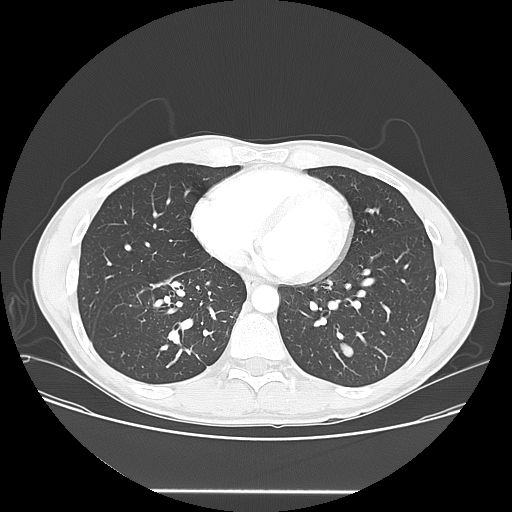
One axial slice (66 of 150, counting up from the lowest) of a chest CT acquired at 120 kVp with the LUNG kernel; the image is 400 mm wide and the slice is 2.50 mm thick.
Pulmonary nodule at left=340, top=342, right=354, bottom=357 (box = the union of the readers' outlines on this slice), outlined by all four readers; longest diameter on this slice 14.0 mm on average over the four outlines (13.3–15.0 mm). Ratings, by the readers' most common answer with dissent counted, for the whole nodule: most readers (three of four) put texture at 5/5 (solid), others 4/5 (one); most readers (three of four) put margin at 5/5 (circumscribed), others 4/5 (one); sphericity 2/5 by two of four readers; the rest gave 3/5 (ovoid) (one), 5/5 (round) (one); calcification absent from all four readers; internal structure soft tissue, all four readers agreeing; subtlety 4/5 by two of four readers; the rest gave 3/5 (one), 5/5 (one); malignancy likelihood split among the readers: 2/5 (two), 4/5 (two). Scale key (1–5): texture non-solid→solid, margin indistinct→circumscribed, sphericity linear→round, subtlety extremely subtle→obvious, malignancy likelihood highly unlikely→highly suspicious of cancer. Box edges are in pixels from the top-left corner of the image.